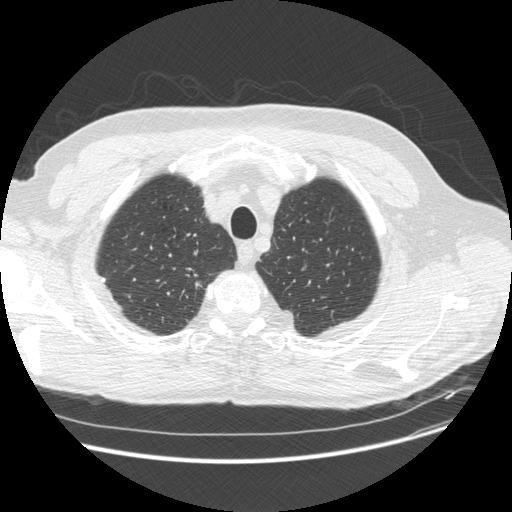
Axial chest CT slice 456 of 513 (counted from the lowest slice); tube voltage 120 kVp, convolution kernel STANDARD; slices 1.25 mm thick, image width 380 mm.
Pulmonary nodule outlined by all four readers, three of them on this slice; box left=194, top=281, right=201, bottom=288 (the union of the readers' outlines on this slice); longest diameter on this slice 4.6 mm on average over the three outlines (2.7–6.8 mm). Ratings, by the readers' most common answer with dissent counted, for the whole nodule: texture split among the readers: 4/5 (two), 5/5 (solid) (two); margin 4/5 by two of four readers; the rest gave 2/5 (one), 5/5 (circumscribed) (one); sphericity split among the readers: 2/5 (one), 3/5 (ovoid) (one), 4/5 (one), 5/5 (round) (one); calcification absent, all four readers agreeing; internal structure soft tissue, all four readers agreeing; subtlety 5/5 by two of four readers; the rest gave 3/5 (one), 4/5 (one); malignancy likelihood split among the readers: 4/5 (two), 5/5 (two). Scale key (1–5): texture non-solid→solid, margin indistinct→circumscribed, sphericity linear→round, subtlety extremely subtle→obvious, malignancy likelihood highly unlikely→highly suspicious of cancer. Box edges are in pixels from the top-left corner of the image.